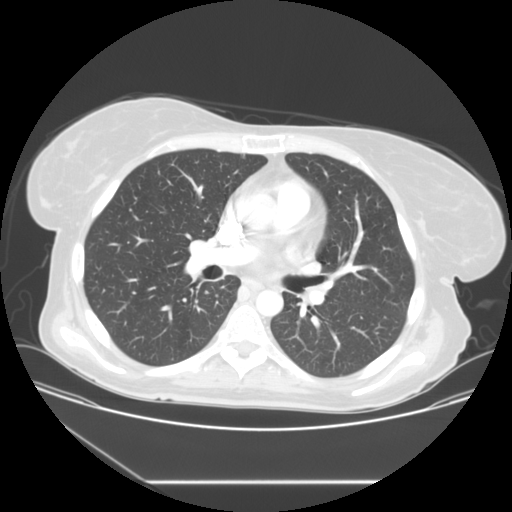
Axial chest CT slice 72 of 117 (counted from the lowest slice); 2.50 mm thick, image width 400 mm. Pulmonary nodule, outlined by all four readers, one of them on this slice. Box on this slice left=390, top=289, right=394, bottom=292, the one reader's outline on this slice; longest diameter on this slice 3.9 mm. Median ratings and the readers' spread, for the whole nodule: texture 5/5 (solid), all four readers agreeing; margin 5/5 (circumscribed) at the median of four readers, spread 4/5 to 5/5 (circumscribed); sphericity 4.5/5 at the median of four readers, spread 4/5 to 5/5 (round); calcification absent from all four readers; internal structure soft tissue, all four readers agreeing; median subtlety 4.5/5 (readers ranged 3–5); malignancy likelihood 2.5/5 at the median of four readers, spread 2–5. Scale key (1–5): texture non-solid→solid, margin indistinct→circumscribed, sphericity linear→round, subtlety extremely subtle→obvious, malignancy likelihood highly unlikely→highly suspicious of cancer. Box edges are in pixels from the top-left corner of the image.
Tube voltage 120 kVp; convolution kernel STANDARD.